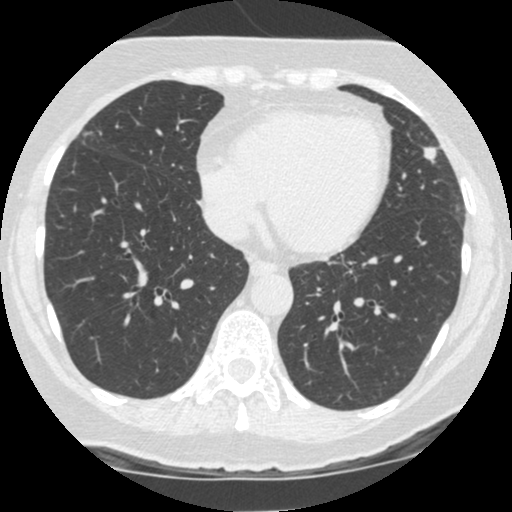
Axial chest CT slice 160 of 481 (counted from the lowest slice); tube voltage 120 kVp, convolution kernel STANDARD; slices 1.25 mm thick, image width 300 mm.
Pulmonary nodule at left=423, top=146, right=437, bottom=163 (box = the union of the readers' outlines on this slice), outlined by all four readers; longest diameter on this slice 8.9–11.1 mm across the four outlines. Ratings across the readers, for the whole nodule: texture 5/5 (solid) from all four readers; margin from 4/5 to 5/5 (circumscribed) across the four readers; sphericity from 4/5 to 5/5 (round) across the four readers; calcification absent, all four readers agreeing; internal structure soft tissue from all four readers; subtlety from 4/5 to 5/5 across the four readers; malignancy likelihood rated between 2 and 5 out of 5 by the four readers. Scale key (1–5): texture non-solid→solid, margin indistinct→circumscribed, sphericity linear→round, subtlety extremely subtle→obvious, malignancy likelihood highly unlikely→highly suspicious of cancer. Box edges are in pixels from the top-left corner of the image.